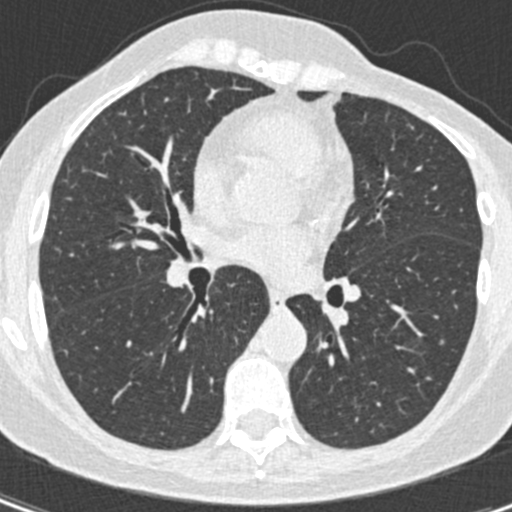
Chest CT, axial plane, 120 kVp, kernel B30f. Slice 212/408 from the bottom of the scan; thickness 0.75 mm; image width 272 mm.
Pulmonary nodule outlined by one of the four readers; box left=439, top=339, right=445, bottom=345 (that reader's outline on this slice); longest diameter on this slice 3.8 mm. That reader's ratings, for the whole nodule: texture 5/5 (solid); margin 5/5 (circumscribed); sphericity 5/5 (round); calcification absent; internal structure soft tissue; subtlety 5/5; malignancy likelihood 2/5. Scale key (1–5): texture non-solid→solid, margin indistinct→circumscribed, sphericity linear→round, subtlety extremely subtle→obvious, malignancy likelihood highly unlikely→highly suspicious of cancer. Box edges are in pixels from the top-left corner of the image.